Axial slice 236 of 350 of a chest CT (slice 1 is the lowest), reconstructed with the C kernel at 120 kVp; 1.50 mm slice thickness and 371 mm image width.
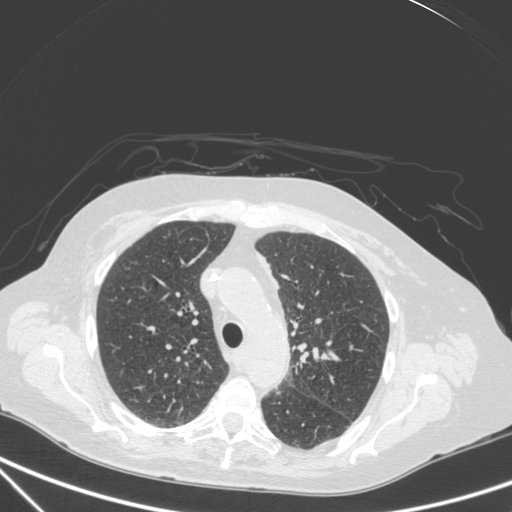
Pulmonary nodule outlined by all four readers; box left=320, top=352, right=330, bottom=360 (the union of the readers' outlines on this slice); median longest diameter on this slice 6.2 mm (readers' outlines 5.7–7.7 mm). Median ratings and the readers' spread, for the whole nodule: texture 5/5 (solid) from all four readers; margin 4/5 from all four readers; median sphericity 3/5 (ovoid) (readers ranged 3/5 (ovoid) to 4/5); calcification absent, all four readers agreeing; internal structure soft tissue, all four readers agreeing; subtlety 5/5 at the median of four readers, spread 4–5; median malignancy likelihood 3.5/5 (readers ranged 2–5). Scale key (1–5): texture non-solid→solid, margin indistinct→circumscribed, sphericity linear→round, subtlety extremely subtle→obvious, malignancy likelihood highly unlikely→highly suspicious of cancer. Box edges are in pixels from the top-left corner of the image.